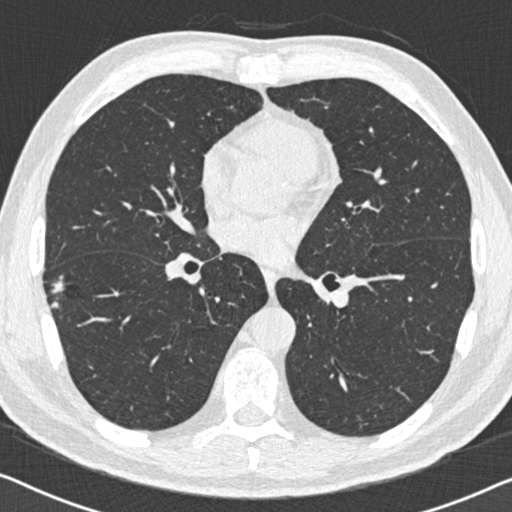
Slice 307/558 of a chest CT, counting up from the lowest; image width 332 mm, slice thickness 0.75 mm. Pulmonary nodule outlined by all four readers; box left=50, top=274, right=69, bottom=312 (the union of the readers' outlines on this slice); median longest diameter on this slice 17.2 mm (readers' outlines 11.3–24.8 mm). Ratings, median across the readers with their spread, for the whole nodule: texture 4.5/5 at the median of four readers, spread 3/5 (part-solid) to 5/5 (solid); margin 3/5 at the median of four readers, spread 1/5 (indistinct) to 4/5; median sphericity 3/5 (ovoid) (readers ranged 2/5 to 4/5); calcification absent from all four readers; internal structure soft tissue from all four readers; subtlety 5/5 at the median of four readers, spread 4–5; median malignancy likelihood 4/5 (readers ranged 4–5). Scale key (1–5): texture non-solid→solid, margin indistinct→circumscribed, sphericity linear→round, subtlety extremely subtle→obvious, malignancy likelihood highly unlikely→highly suspicious of cancer. Box edges are in pixels from the top-left corner of the image.
Scan settings: 120 kVp, B30f reconstruction kernel.